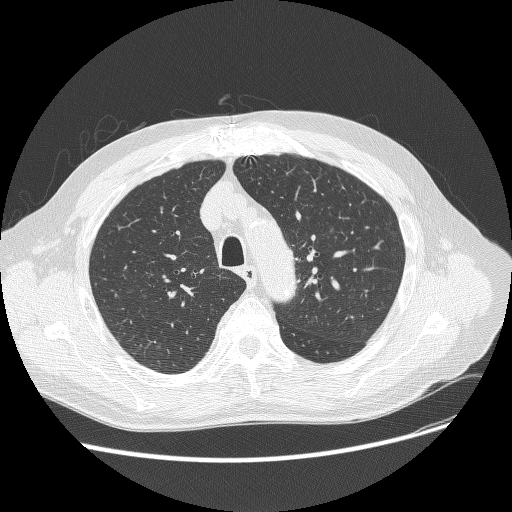
Axial slice 207 of 268 of a chest CT (slice 1 is the lowest), reconstructed with the BONE kernel at 120 kVp; 1.25 mm slice thickness and 380 mm image width.
Two pulmonary nodules on this slice, listed from the image's left to its right. (1) Pulmonary nodule, outlined by three of the four readers, two of them on this slice. Box on this slice left=156, top=345, right=161, bottom=349, the union of the readers' outlines on this slice; median longest diameter on this slice 4.0 mm (readers' outlines 3.7–4.3 mm). Median ratings and the readers' spread, for the whole nodule: texture 1/5 (non-solid), all three readers agreeing; median margin 2/5 (readers ranged 1/5 (indistinct) to 3/5); sphericity 3/5 (ovoid) at the median of three readers, spread 3/5 (ovoid) to 5/5 (round); calcification absent from all three readers; internal structure soft tissue from all three readers; median subtlety 2/5 (readers ranged 1–2); malignancy likelihood 3/5, all three readers agreeing. (2) Pulmonary nodule, outlined by three of the four readers. Box on this slice left=328, top=226, right=335, bottom=235, the union of the readers' outlines on this slice; the three outlines give a longest diameter on this slice between 2.1 and 6.8 mm. Ratings across the readers, for the whole nodule: texture from 1/5 (non-solid) to 2/5 across the three readers; margin from 1/5 (indistinct) to 3/5 across the three readers; sphericity from 3/5 (ovoid) to 4/5 across the three readers; calcification absent, all three readers agreeing; internal structure soft tissue from all three readers; subtlety 1–2/5 (the readers disagree); malignancy likelihood 2–3/5 (the readers disagree). Scale key (1–5): texture non-solid→solid, margin indistinct→circumscribed, sphericity linear→round, subtlety extremely subtle→obvious, malignancy likelihood highly unlikely→highly suspicious of cancer. Box edges are in pixels from the top-left corner of the image.